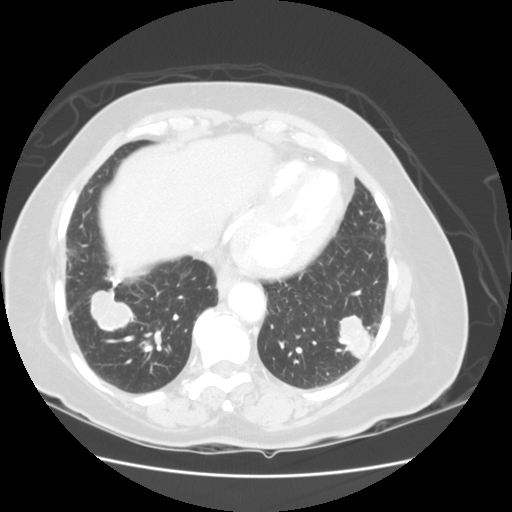
Axial slice 32 of 114 of a chest CT (slice 1 is the lowest), reconstructed with the STANDARD kernel at 120 kVp; 2.50 mm slice thickness and 360 mm image width.
Two pulmonary nodules are outlined on this slice; from the image's left to its right: (1) Pulmonary nodule outlined by three of the four readers; box left=89, top=285, right=135, bottom=332 (the union of the readers' outlines on this slice); median longest diameter on this slice 34.7 mm (readers' outlines 33.5–35.7 mm). Median ratings and the readers' spread, for the whole nodule: texture 5/5 (solid), all three readers agreeing; median margin 4/5 (readers ranged 4/5 to 5/5 (circumscribed)); median sphericity 3/5 (ovoid) (readers ranged 3/5 (ovoid) to 4/5); calcification absent, all three readers agreeing; internal structure soft tissue, all three readers agreeing; subtlety 5/5 from all three readers; median malignancy likelihood 5/5 (readers ranged 3–5). (2) Pulmonary nodule, outlined by two of the four readers. Box on this slice left=337, top=315, right=373, bottom=360, the union of the readers' outlines on this slice; the two outlines give a longest diameter on this slice between 30.6 and 32.9 mm. The readers' ratings, as ranges where they differ, for the whole nodule: texture 5/5 (solid), both readers agreeing; margin 4/5 from both readers; sphericity 3/5 (ovoid) from both readers; calcification absent, both readers agreeing; internal structure soft tissue from both readers; subtlety 5/5, both readers agreeing; malignancy likelihood 5/5, both readers agreeing. Scale key (1–5): texture non-solid→solid, margin indistinct→circumscribed, sphericity linear→round, subtlety extremely subtle→obvious, malignancy likelihood highly unlikely→highly suspicious of cancer. Box edges are in pixels from the top-left corner of the image.